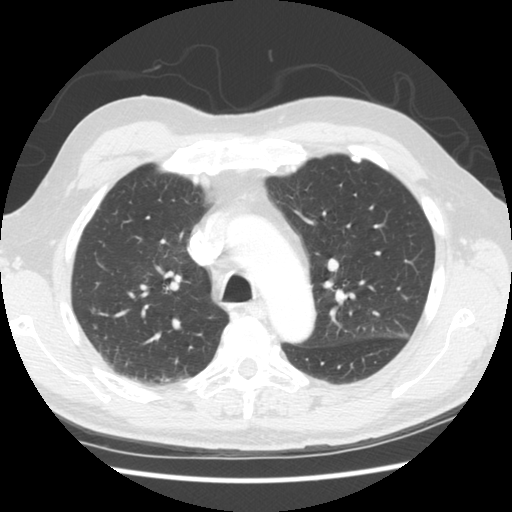
One axial slice (185 of 258, counting up from the lowest) of a chest CT acquired at 120 kVp with the STANDARD kernel; the image is 340 mm wide and the slice is 2.50 mm thick.
Pulmonary nodule, outlined by one of the four readers. Box on this slice left=352, top=157, right=360, bottom=163, that reader's outline on this slice; longest diameter on this slice 6.3 mm. That reader's ratings, for the whole nodule: texture 5/5 (solid); margin 5/5 (circumscribed); sphericity 4/5; calcification solid calcification; internal structure soft tissue; subtlety 5/5; malignancy likelihood 1/5. Scale key (1–5): texture non-solid→solid, margin indistinct→circumscribed, sphericity linear→round, subtlety extremely subtle→obvious, malignancy likelihood highly unlikely→highly suspicious of cancer. Box edges are in pixels from the top-left corner of the image.